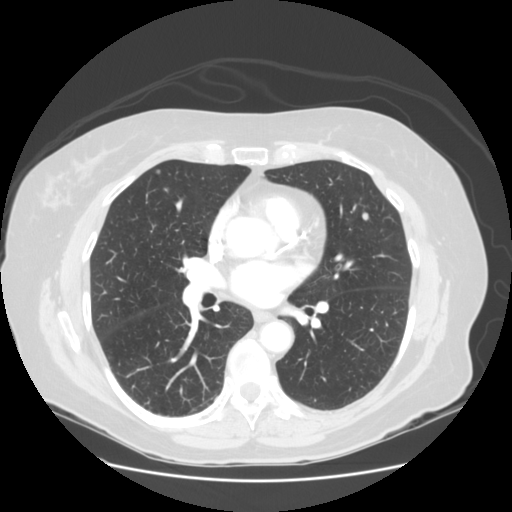
Chest CT, axial plane, 120 kVp, kernel STANDARD. Slice 68/128 from the bottom of the scan; thickness 2.50 mm; image width 380 mm.
Two pulmonary nodules are outlined on this slice; from the image's left to its right: (1) Pulmonary nodule outlined by two of the four readers; box left=156, top=169, right=161, bottom=174 (the union of the readers' outlines on this slice); median longest diameter on this slice 4.0 mm (readers' outlines 3.1–4.8 mm). Median ratings and the readers' spread, for the whole nodule: texture 5/5 (solid) from both readers; margin 5/5 (circumscribed) from both readers; sphericity 5/5 (round), both readers agreeing; calcification absent, both readers agreeing; internal structure soft tissue from both readers; median subtlety 3.5/5 (readers ranged 3–4); median malignancy likelihood 2.5/5 (readers ranged 2–3). (2) Pulmonary nodule outlined by all four readers; box left=362, top=211, right=369, bottom=221 (the union of the readers' outlines on this slice); longest diameter on this slice 7.0 mm on average over the four outlines (6.4–8.5 mm). The readers' prevailing ratings and who disagreed, for the whole nodule: texture 5/5 (solid) by three of four readers; the rest gave 4/5 (one); margin 5/5 (circumscribed) by two of four readers; the rest gave 3/5 (one), 4/5 (one); sphericity 5/5 (round) by two of four readers; the rest gave 3/5 (ovoid) (one), 4/5 (one); calcification absent, all four readers agreeing; internal structure soft tissue, all four readers agreeing; subtlety 4/5 by three of four readers; the rest gave 3/5 (one); malignancy likelihood 3/5 by three of four readers; the rest gave 2/5 (one). Scale key (1–5): texture non-solid→solid, margin indistinct→circumscribed, sphericity linear→round, subtlety extremely subtle→obvious, malignancy likelihood highly unlikely→highly suspicious of cancer. Box edges are in pixels from the top-left corner of the image.